Axial chest CT slice 352 of 474 (counted from the lowest slice); tube voltage 120 kVp, convolution kernel STANDARD; slices 1.25 mm thick, image width 320 mm.
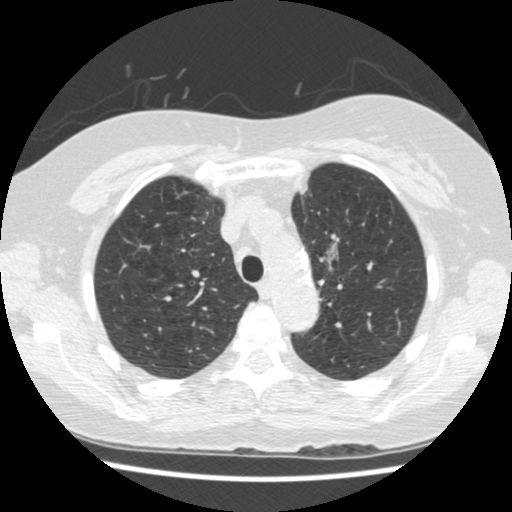
Pulmonary nodule, outlined by one of the four readers. Box on this slice left=320, top=244, right=338, bottom=271, that reader's outline on this slice; longest diameter on this slice 17.0 mm. That reader's ratings, for the whole nodule: texture 1/5 (non-solid); margin 2/5; sphericity 3/5 (ovoid); calcification absent; internal structure soft tissue; subtlety 3/5; malignancy likelihood 2/5. Scale key (1–5): texture non-solid→solid, margin indistinct→circumscribed, sphericity linear→round, subtlety extremely subtle→obvious, malignancy likelihood highly unlikely→highly suspicious of cancer. Box edges are in pixels from the top-left corner of the image.